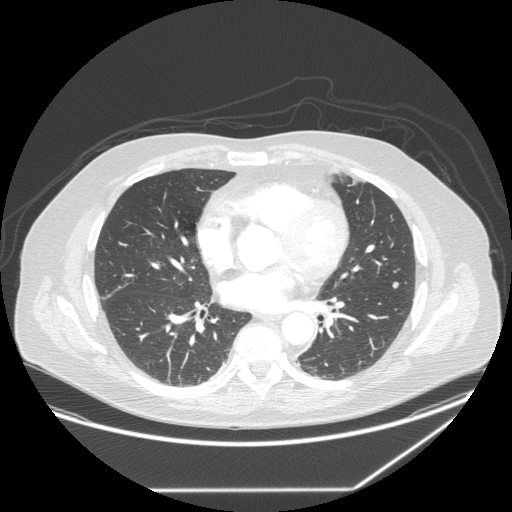
Axial chest CT slice 128 of 258 (counted from the lowest slice); tube voltage 120 kVp, convolution kernel STANDARD; slices 1.25 mm thick, image width 440 mm.
Pulmonary nodule at left=392, top=282, right=399, bottom=289 (box = the union of the readers' outlines on this slice), outlined by all four readers; median longest diameter on this slice 6.8 mm (readers' outlines 6.3–7.4 mm). Ratings, median across the readers with their spread, for the whole nodule: texture 5/5 (solid) from all four readers; margin 5/5 (circumscribed) from all four readers; sphericity 5/5 (round) at the median of four readers, spread 4/5 to 5/5 (round); calcification absent from all four readers; internal structure soft tissue, all four readers agreeing; subtlety 3.5/5 at the median of four readers, spread 3–5; median malignancy likelihood 2.5/5 (readers ranged 2–3). Scale key (1–5): texture non-solid→solid, margin indistinct→circumscribed, sphericity linear→round, subtlety extremely subtle→obvious, malignancy likelihood highly unlikely→highly suspicious of cancer. Box edges are in pixels from the top-left corner of the image.